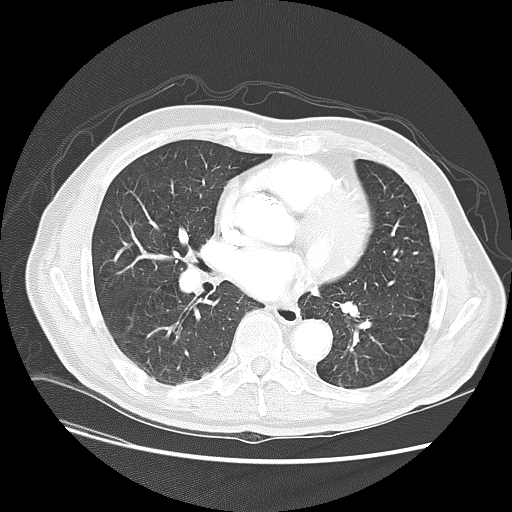
Axial slice 68 of 133 of a chest CT (slice 1 is the lowest), reconstructed with the LUNG kernel at 120 kVp; 2.50 mm slice thickness and 380 mm image width.
This slice carries no reader outline of a nodule 3 mm or larger.